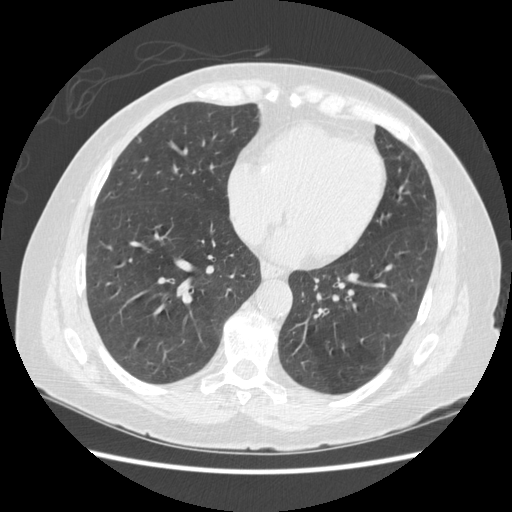
Slice 182/487 of a chest CT, counting up from the lowest; image width 360 mm, slice thickness 1.25 mm. Pulmonary nodule, outlined by two of the four readers. Box on this slice left=135, top=136, right=142, bottom=143, the union of the readers' outlines on this slice; longest diameter on this slice 5.5–6.0 mm across the two outlines. The readers' ratings, as ranges where they differ, for the whole nodule: texture from 2/5 to 5/5 (solid) across the two readers; margin from 3/5 to 5/5 (circumscribed) across the two readers; sphericity 4/5 from both readers; calcification absent from both readers; internal structure soft tissue, both readers agreeing; subtlety from 2/5 to 4/5 across the two readers; malignancy likelihood rated between 2 and 3 out of 5 by the two readers. Scale key (1–5): texture non-solid→solid, margin indistinct→circumscribed, sphericity linear→round, subtlety extremely subtle→obvious, malignancy likelihood highly unlikely→highly suspicious of cancer. Box edges are in pixels from the top-left corner of the image.
Tube voltage 120 kVp; convolution kernel STANDARD.